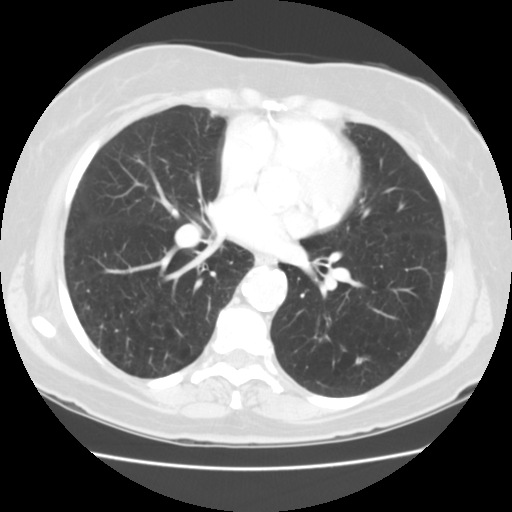
Axial chest CT slice 73 of 133 (counted from the lowest slice); tube voltage 120 kVp, convolution kernel STANDARD; slices 2.50 mm thick, image width 320 mm.
Pulmonary nodule outlined by one of the four readers; box left=357, top=357, right=368, bottom=364 (that reader's outline on this slice); longest diameter on this slice 7.8 mm. That reader's ratings, for the whole nodule: texture 1/5 (non-solid); margin 2/5; sphericity 5/5 (round); calcification absent; internal structure soft tissue; subtlety 1/5; malignancy likelihood 2/5. Scale key (1–5): texture non-solid→solid, margin indistinct→circumscribed, sphericity linear→round, subtlety extremely subtle→obvious, malignancy likelihood highly unlikely→highly suspicious of cancer. Box edges are in pixels from the top-left corner of the image.